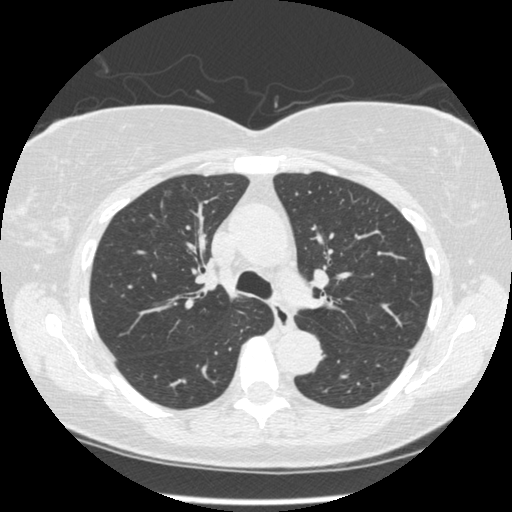
Axial slice 321 of 490 of a chest CT (slice 1 is the lowest), reconstructed with the STANDARD kernel at 120 kVp; 1.25 mm slice thickness and 330 mm image width.
Pulmonary nodule at left=162, top=191, right=171, bottom=196 (box = that reader's outline on this slice), outlined by one of the four readers; longest diameter on this slice 6.3 mm. Ratings by that reader, for the whole nodule: texture 4/5; margin 5/5 (circumscribed); sphericity 4/5; calcification absent; internal structure soft tissue; subtlety 3/5; malignancy likelihood 2/5. Scale key (1–5): texture non-solid→solid, margin indistinct→circumscribed, sphericity linear→round, subtlety extremely subtle→obvious, malignancy likelihood highly unlikely→highly suspicious of cancer. Box edges are in pixels from the top-left corner of the image.